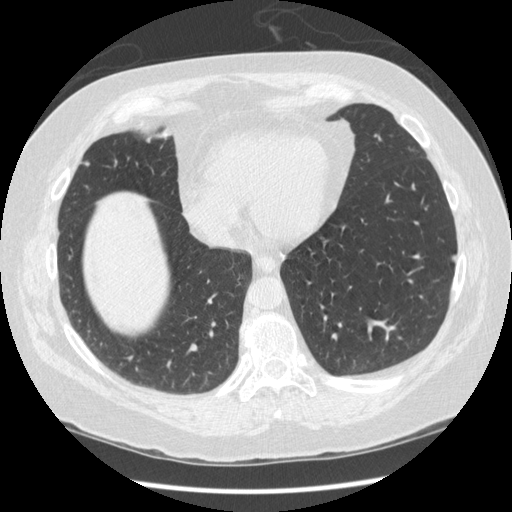
One axial slice (127 of 436, counting up from the lowest) of a chest CT acquired at 120 kVp with the STANDARD kernel; the image is 360 mm wide and the slice is 1.25 mm thick.
Two pulmonary nodules on this slice, listed from the image's left to its right. (1) Pulmonary nodule at left=84, top=161, right=90, bottom=167 (box = that reader's outline on this slice), outlined by one of the four readers; longest diameter on this slice 5.1 mm. Ratings by that reader, for the whole nodule: texture 5/5 (solid); margin 5/5 (circumscribed); sphericity 5/5 (round); calcification absent; internal structure soft tissue; subtlety 5/5; malignancy likelihood 3/5. (2) Pulmonary nodule, outlined by three of the four readers. Box on this slice left=451, top=254, right=457, bottom=263, the union of the readers' outlines on this slice; longest diameter on this slice 5.3 mm on average over the three outlines (5.1–5.4 mm). Ratings, by the readers' most common answer with dissent counted, for the whole nodule: texture 5/5 (solid) from all three readers; most readers (two of three) put margin at 4/5, others 5/5 (circumscribed) (one); sphericity split among the readers: 2/5 (one), 3/5 (ovoid) (one), 4/5 (one); calcification absent, all three readers agreeing; internal structure soft tissue from all three readers; subtlety 5/5 by two of three readers; the rest gave 3/5 (one); malignancy likelihood 2/5 by two of three readers; the rest gave 3/5 (one). Scale key (1–5): texture non-solid→solid, margin indistinct→circumscribed, sphericity linear→round, subtlety extremely subtle→obvious, malignancy likelihood highly unlikely→highly suspicious of cancer. Box edges are in pixels from the top-left corner of the image.